Axial slice 210 of 241 of a chest CT (slice 1 is the lowest), reconstructed with the BONE kernel at 120 kVp; 1.25 mm slice thickness and 300 mm image width.
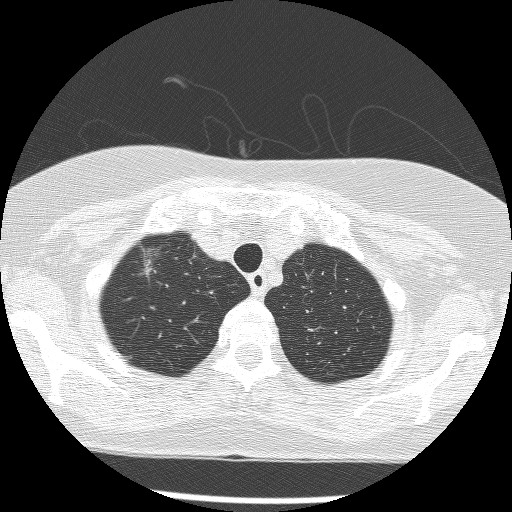
Pulmonary nodule outlined by all four readers; box left=138, top=247, right=160, bottom=275 (the union of the readers' outlines on this slice); longest diameter on this slice 15.9 mm on average over the four outlines (13.9–17.4 mm). Ratings, by the readers' most common answer with dissent counted, for the whole nodule: texture split among the readers: 1/5 (non-solid) (two), 2/5 (two); most readers (three of four) put margin at 2/5, others 3/5 (one); sphericity 3/5 (ovoid) by two of four readers; the rest gave 2/5 (one), 4/5 (one); calcification absent from all four readers; internal structure soft tissue from all four readers; subtlety split among the readers: 4/5 (two), 5/5 (two); most readers (three of four) put malignancy likelihood at 5/5, others 3/5 (one). Scale key (1–5): texture non-solid→solid, margin indistinct→circumscribed, sphericity linear→round, subtlety extremely subtle→obvious, malignancy likelihood highly unlikely→highly suspicious of cancer. Box edges are in pixels from the top-left corner of the image.